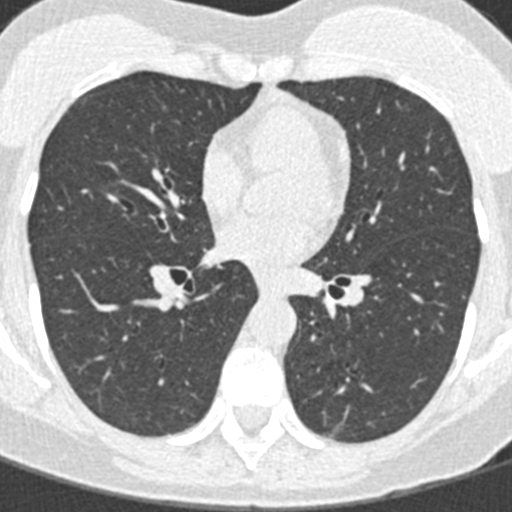
Chest CT, axial plane, 120 kVp, kernel B30f. Slice 177/376 from the bottom of the scan; thickness 0.75 mm; image width 236 mm.
Pulmonary nodule at left=328, top=424, right=344, bottom=437 (box = that reader's outline on this slice), outlined by one of the four readers; longest diameter on this slice 8.1 mm. Ratings by that reader, for the whole nodule: texture 4/5; margin 1/5 (indistinct); sphericity 3/5 (ovoid); calcification absent; internal structure soft tissue; subtlety 5/5; malignancy likelihood 2/5. Scale key (1–5): texture non-solid→solid, margin indistinct→circumscribed, sphericity linear→round, subtlety extremely subtle→obvious, malignancy likelihood highly unlikely→highly suspicious of cancer. Box edges are in pixels from the top-left corner of the image.